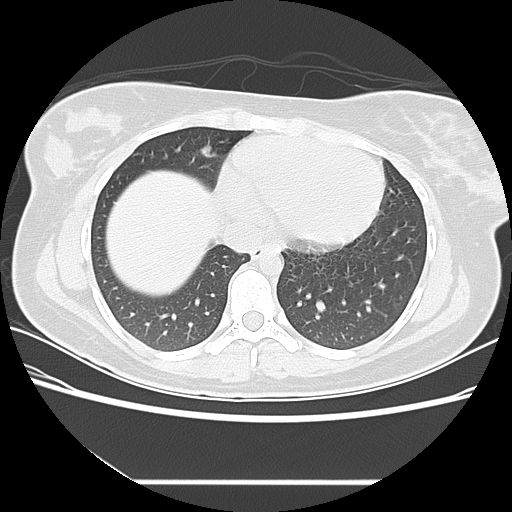
Axial chest CT slice 42 of 109 (counted from the lowest slice); 2.50 mm thick, image width 340 mm. Pulmonary nodule outlined by all four readers; box left=199, top=144, right=217, bottom=157 (the union of the readers' outlines on this slice); longest diameter on this slice 9.3 mm on average over the four outlines (7.6–13.7 mm). The readers' prevailing ratings and who disagreed, for the whole nodule: most readers (three of four) put texture at 5/5 (solid), others 4/5 (one); margin split among the readers: 3/5 (two), 4/5 (two); sphericity 4/5 by two of four readers; the rest gave 3/5 (ovoid) (one), 5/5 (round) (one); calcification absent from all four readers; internal structure soft tissue, all four readers agreeing; subtlety 5/5 by three of four readers; the rest gave 4/5 (one); malignancy likelihood split among the readers: 3/5 (two), 4/5 (two). Scale key (1–5): texture non-solid→solid, margin indistinct→circumscribed, sphericity linear→round, subtlety extremely subtle→obvious, malignancy likelihood highly unlikely→highly suspicious of cancer. Box edges are in pixels from the top-left corner of the image.
Tube voltage 120 kVp; convolution kernel LUNG.